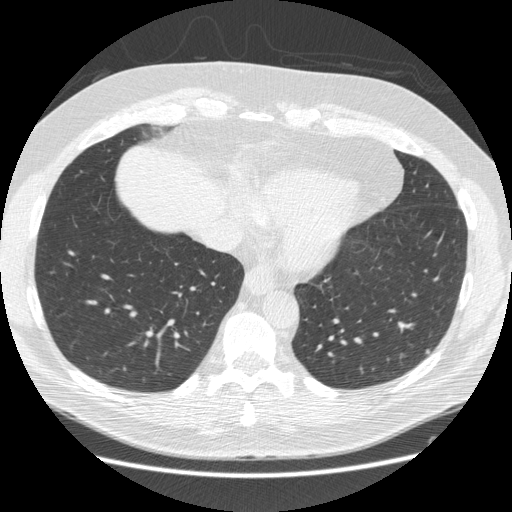
This is axial slice 191 of 538 (slice 1 is the lowest) of a chest CT; the image is 380 mm wide and the slice is 1.25 mm thick. Pulmonary nodule at left=425, top=349, right=430, bottom=354 (box = the union of the readers' outlines on this slice), outlined by three of the four readers, two of them on this slice; median longest diameter on this slice 4.4 mm (readers' outlines 4.0–4.8 mm). Median ratings and the readers' spread, for the whole nodule: texture 5/5 (solid) at the median of three readers, spread 4/5 to 5/5 (solid); margin 4/5 at the median of three readers, spread 1/5 (indistinct) to 5/5 (circumscribed); median sphericity 4/5 (readers ranged 3/5 (ovoid) to 5/5 (round)); calcification absent, all three readers agreeing; internal structure soft tissue from all three readers; median subtlety 3/5 (readers ranged 2–5); malignancy likelihood 3/5 at the median of three readers, spread 2–4. Scale key (1–5): texture non-solid→solid, margin indistinct→circumscribed, sphericity linear→round, subtlety extremely subtle→obvious, malignancy likelihood highly unlikely→highly suspicious of cancer. Box edges are in pixels from the top-left corner of the image.
Tube voltage 120 kVp; convolution kernel STANDARD.